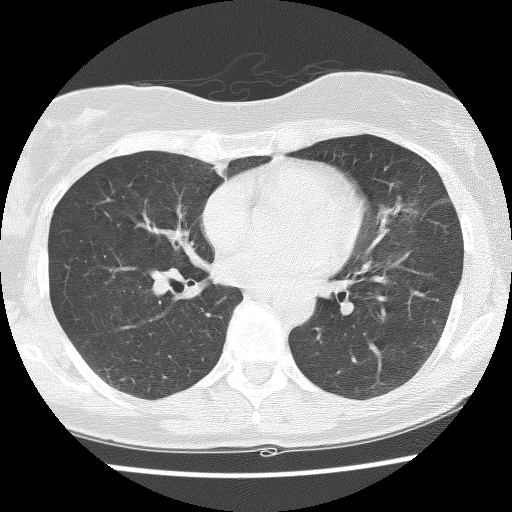
This is axial slice 64 of 127 (slice 1 is the lowest) of a chest CT; the image is 300 mm wide and the slice is 2.50 mm thick. Pulmonary nodule at left=214, top=165, right=228, bottom=177 (box = that reader's outline on this slice), outlined by one of the four readers; longest diameter on this slice 9.5 mm. That reader's ratings, for the whole nodule: texture 3/5 (part-solid); margin 2/5; sphericity 2/5; calcification absent; internal structure soft tissue; subtlety 4/5; malignancy likelihood 2/5. Scale key (1–5): texture non-solid→solid, margin indistinct→circumscribed, sphericity linear→round, subtlety extremely subtle→obvious, malignancy likelihood highly unlikely→highly suspicious of cancer. Box edges are in pixels from the top-left corner of the image.
Tube voltage 140 kVp; convolution kernel BONE.